Chest CT, axial plane, 120 kVp, kernel LUNG. Slice 39/133 from the bottom of the scan; thickness 2.50 mm; image width 360 mm.
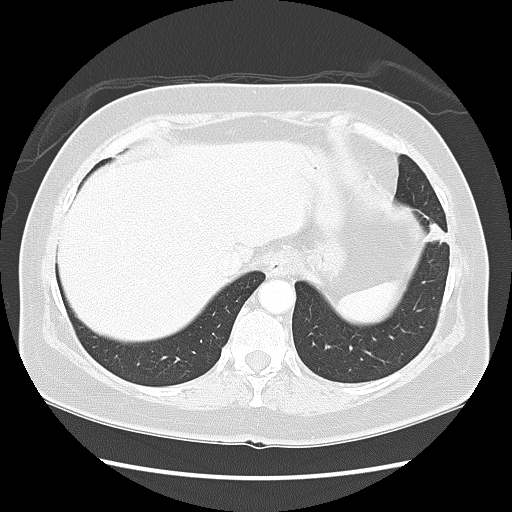
Pulmonary nodule outlined by all four readers; box left=422, top=222, right=449, bottom=244 (the union of the readers' outlines on this slice); median longest diameter on this slice 18.5 mm (readers' outlines 16.5–19.4 mm). Ratings, median across the readers with their spread, for the whole nodule: median texture 5/5 (solid) (readers ranged 4/5 to 5/5 (solid)); median margin 5/5 (circumscribed) (readers ranged 4/5 to 5/5 (circumscribed)); sphericity 3.5/5 at the median of four readers, spread 3/5 (ovoid) to 5/5 (round); calcification absent from all four readers; internal structure soft tissue, all four readers agreeing; subtlety 5/5 at the median of four readers, spread 4–5; median malignancy likelihood 4/5 (readers ranged 4–5). Scale key (1–5): texture non-solid→solid, margin indistinct→circumscribed, sphericity linear→round, subtlety extremely subtle→obvious, malignancy likelihood highly unlikely→highly suspicious of cancer. Box edges are in pixels from the top-left corner of the image.